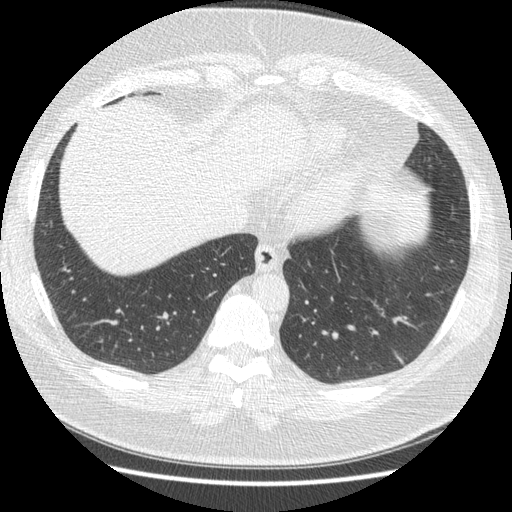
Slice 81/421 of a chest CT, counting up from the lowest; image width 360 mm, slice thickness 1.25 mm. Pulmonary nodule, outlined four times (the source holds four more outlines, not used), two of them on this slice. Box on this slice left=393, top=350, right=404, bottom=364, the union of the readers' outlines on this slice; median longest diameter on this slice 8.0 mm (readers' outlines 3.5–12.5 mm). Ratings, median across the readers with their spread, for the whole nodule: median texture 5/5 (solid) (readers ranged 4/5 to 5/5 (solid)); median margin 4/5 (readers ranged 3/5 to 4/5); median sphericity 2.5/5 (readers ranged 2/5 to 4/5); calcification absent, all four readers agreeing; internal structure soft tissue from all four readers; subtlety 5/5 at the median of four readers, spread 4–5; malignancy likelihood 3.5/5 at the median of four readers, spread 2–5. Scale key (1–5): texture non-solid→solid, margin indistinct→circumscribed, sphericity linear→round, subtlety extremely subtle→obvious, malignancy likelihood highly unlikely→highly suspicious of cancer. Box edges are in pixels from the top-left corner of the image.
Scan settings: 120 kVp, STANDARD reconstruction kernel.